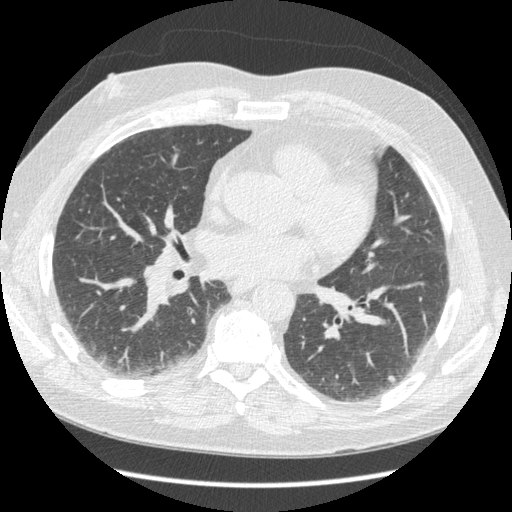
Axial slice 189 of 429 of a chest CT (slice 1 is the lowest), reconstructed with the STANDARD kernel at 120 kVp; 1.25 mm slice thickness and 360 mm image width.
Pulmonary nodule, outlined by three of the four readers. Box on this slice left=387, top=374, right=396, bottom=382, the union of the readers' outlines on this slice; longest diameter on this slice 6.7 mm on average over the three outlines (6.6–7.0 mm). The readers' prevailing ratings and who disagreed, for the whole nodule: texture 5/5 (solid), all three readers agreeing; most readers (two of three) put margin at 5/5 (circumscribed), others 4/5 (one); sphericity 5/5 (round) by two of three readers; the rest gave 3/5 (ovoid) (one); calcification absent by two of three readers, non-central calcification (one); internal structure soft tissue, all three readers agreeing; subtlety split among the readers: 2/5 (one), 4/5 (one), 5/5 (one); malignancy likelihood 2/5 by two of three readers; the rest gave 4/5 (one). Scale key (1–5): texture non-solid→solid, margin indistinct→circumscribed, sphericity linear→round, subtlety extremely subtle→obvious, malignancy likelihood highly unlikely→highly suspicious of cancer. Box edges are in pixels from the top-left corner of the image.